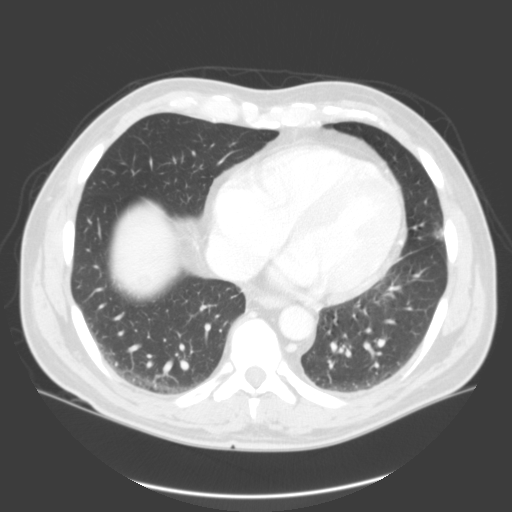
Axial slice 28 of 95 of a chest CT (slice 1 is the lowest), reconstructed with the B kernel at 120 kVp; 3.00 mm slice thickness and 384 mm image width.
Pulmonary nodule outlined by two of the four readers; box left=433, top=230, right=443, bottom=239 (the union of the readers' outlines on this slice); the two outlines give a longest diameter on this slice between 8.0 and 8.6 mm. Ratings across the readers, for the whole nodule: texture from 1/5 (non-solid) to 2/5 across the two readers; margin from 1/5 (indistinct) to 3/5 across the two readers; sphericity 3/5 (ovoid) from both readers; calcification absent, both readers agreeing; internal structure soft tissue from both readers; subtlety rated between 3 and 5 out of 5 by the two readers; malignancy likelihood from 1/5 to 2/5 across the two readers. Scale key (1–5): texture non-solid→solid, margin indistinct→circumscribed, sphericity linear→round, subtlety extremely subtle→obvious, malignancy likelihood highly unlikely→highly suspicious of cancer. Box edges are in pixels from the top-left corner of the image.